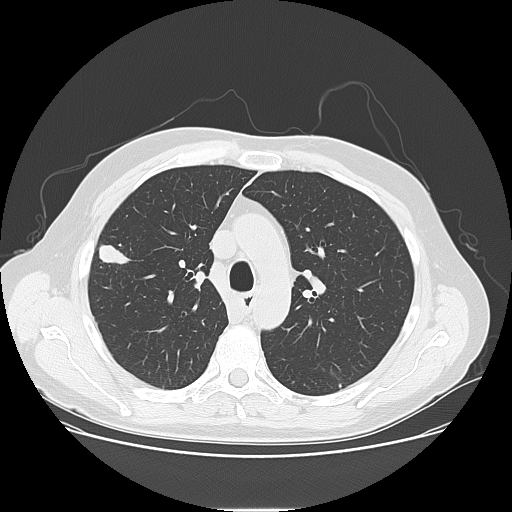
This is axial slice 97 of 141 (slice 1 is the lowest) of a chest CT; the image is 390 mm wide and the slice is 2.50 mm thick. Pulmonary nodule outlined by all four readers; box left=98, top=245, right=131, bottom=265 (the union of the readers' outlines on this slice); the four outlines give a longest diameter on this slice between 24.9 and 27.3 mm. The readers' ratings, as ranges where they differ, for the whole nodule: texture 5/5 (solid), all four readers agreeing; margin from 3/5 to 5/5 (circumscribed) across the four readers; sphericity from 2/5 to 3/5 (ovoid) across the four readers; calcification absent, all four readers agreeing; internal structure soft tissue, all four readers agreeing; subtlety 5/5 from all four readers; malignancy likelihood 3–5/5 (the readers disagree). Scale key (1–5): texture non-solid→solid, margin indistinct→circumscribed, sphericity linear→round, subtlety extremely subtle→obvious, malignancy likelihood highly unlikely→highly suspicious of cancer. Box edges are in pixels from the top-left corner of the image.
Tube voltage 120 kVp; convolution kernel LUNG.